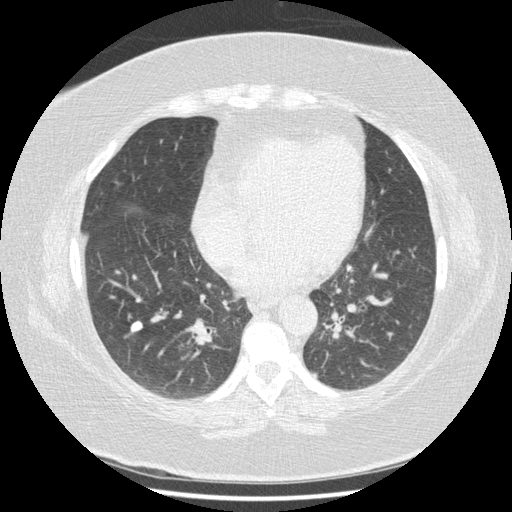
Chest CT, axial plane, 120 kVp, kernel STANDARD. Slice 181/417 from the bottom of the scan; thickness 1.25 mm; image width 360 mm.
Pulmonary nodule, outlined by all four readers. Box on this slice left=130, top=321, right=143, bottom=332, the union of the readers' outlines on this slice; median longest diameter on this slice 9.6 mm (readers' outlines 9.6–9.8 mm). Ratings, median across the readers with their spread, for the whole nodule: texture 5/5 (solid) from all four readers; margin 5/5 (circumscribed) from all four readers; sphericity 4/5 at the median of four readers, spread 3/5 (ovoid) to 4/5; calcification: solid calcification (three), absent (one); internal structure soft tissue from all four readers; subtlety 5/5, all four readers agreeing; malignancy likelihood 1/5 from all four readers. Scale key (1–5): texture non-solid→solid, margin indistinct→circumscribed, sphericity linear→round, subtlety extremely subtle→obvious, malignancy likelihood highly unlikely→highly suspicious of cancer. Box edges are in pixels from the top-left corner of the image.